One axial slice (343 of 477, counting up from the lowest) of a chest CT acquired at 120 kVp with the STANDARD kernel; the image is 360 mm wide and the slice is 1.25 mm thick.
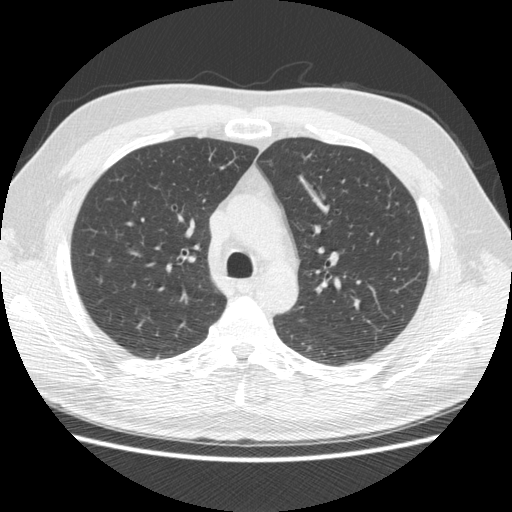
None of the four readers outlined a nodule of 3 mm or more on this slice.